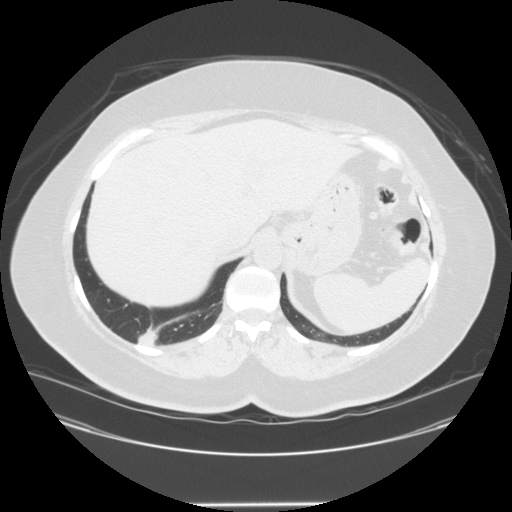
Axial chest CT slice 44 of 150 (counted from the lowest slice); 2.50 mm thick, image width 420 mm. Pulmonary nodule at left=133, top=321, right=154, bottom=342 (box = the union of the readers' outlines on this slice), outlined by three of the four readers, two of them on this slice; median longest diameter on this slice 19.1 mm (readers' outlines 16.6–21.7 mm). Median ratings and the readers' spread, for the whole nodule: texture 5/5 (solid) from all three readers; margin 4/5 at the median of three readers, spread 2/5 to 4/5; sphericity 4/5 at the median of three readers, spread 3/5 (ovoid) to 5/5 (round); calcification absent, all three readers agreeing; internal structure soft tissue, all three readers agreeing; subtlety 5/5, all three readers agreeing; malignancy likelihood 5/5, all three readers agreeing. Scale key (1–5): texture non-solid→solid, margin indistinct→circumscribed, sphericity linear→round, subtlety extremely subtle→obvious, malignancy likelihood highly unlikely→highly suspicious of cancer. Box edges are in pixels from the top-left corner of the image.
Scan settings: 120 kVp, STANDARD reconstruction kernel.